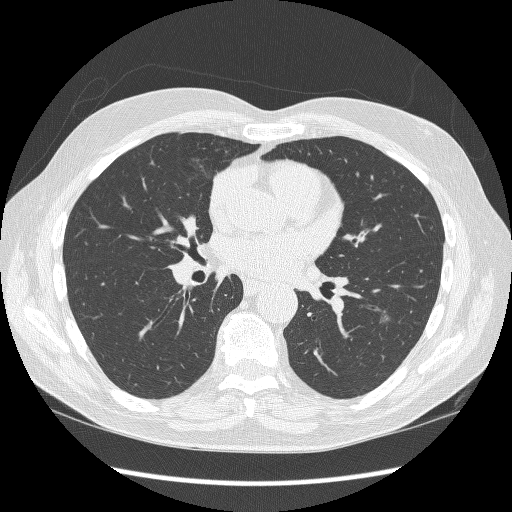
Axial slice 172 of 298 of a chest CT (slice 1 is the lowest), reconstructed with the BONE kernel at 120 kVp; 1.25 mm slice thickness and 368 mm image width.
Pulmonary nodule at left=379, top=311, right=391, bottom=324 (box = the union of the readers' outlines on this slice), outlined by two of the four readers; longest diameter on this slice 8.8–9.1 mm across the two outlines. Ratings across the readers, for the whole nodule: texture 1/5 (non-solid) from both readers; margin from 1/5 (indistinct) to 4/5 across the two readers; sphericity 3/5 (ovoid), both readers agreeing; calcification absent from both readers; internal structure soft tissue from both readers; subtlety 3/5 from both readers; malignancy likelihood 3/5, both readers agreeing. Scale key (1–5): texture non-solid→solid, margin indistinct→circumscribed, sphericity linear→round, subtlety extremely subtle→obvious, malignancy likelihood highly unlikely→highly suspicious of cancer. Box edges are in pixels from the top-left corner of the image.